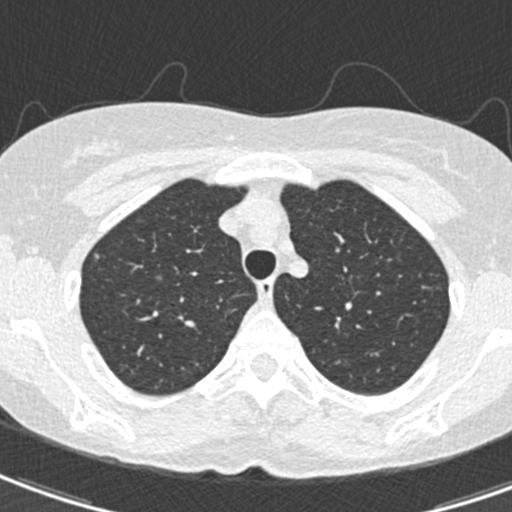
Chest CT, axial plane, 120 kVp, kernel B30f. Slice 346/425 from the bottom of the scan; thickness 0.75 mm; image width 276 mm.
Pulmonary nodule outlined by one of the four readers; box left=94, top=254, right=100, bottom=260 (that reader's outline on this slice); longest diameter on this slice 4.2 mm. Ratings by that reader, for the whole nodule: texture 5/5 (solid); margin 3/5; sphericity 3/5 (ovoid); calcification absent; internal structure soft tissue; subtlety 2/5; malignancy likelihood 2/5. Scale key (1–5): texture non-solid→solid, margin indistinct→circumscribed, sphericity linear→round, subtlety extremely subtle→obvious, malignancy likelihood highly unlikely→highly suspicious of cancer. Box edges are in pixels from the top-left corner of the image.